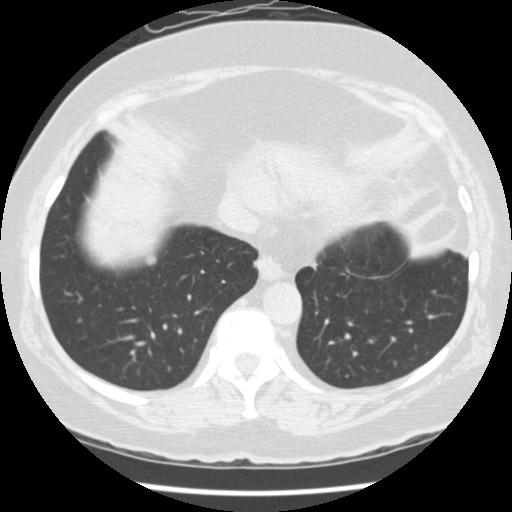
Axial chest CT slice 38 of 144 (counted from the lowest slice); 2.50 mm thick, image width 320 mm. Pulmonary nodule at left=144, top=254, right=158, bottom=266 (box = the union of the readers' outlines on this slice), outlined by all four readers; median longest diameter on this slice 8.5 mm (readers' outlines 7.8–9.9 mm). Median ratings and the readers' spread, for the whole nodule: texture 5/5 (solid) from all four readers; margin 4/5 at the median of four readers, spread 3/5 to 5/5 (circumscribed); sphericity 4/5 at the median of four readers, spread 3/5 (ovoid) to 5/5 (round); calcification absent from all four readers; internal structure soft tissue from all four readers; subtlety 3.5/5 at the median of four readers, spread 3–5; malignancy likelihood 3/5 at the median of four readers, spread 3–4. Scale key (1–5): texture non-solid→solid, margin indistinct→circumscribed, sphericity linear→round, subtlety extremely subtle→obvious, malignancy likelihood highly unlikely→highly suspicious of cancer. Box edges are in pixels from the top-left corner of the image.
Acquired at 120 kVp and reconstructed with the STANDARD kernel.